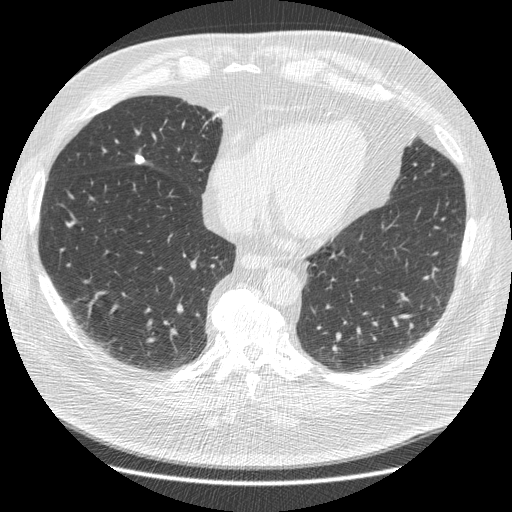
Axial chest CT slice 137 of 426 (counted from the lowest slice); tube voltage 120 kVp, convolution kernel STANDARD; slices 1.25 mm thick, image width 380 mm.
Pulmonary nodule at left=135, top=154, right=145, bottom=165 (box = the union of the readers' outlines on this slice), outlined by all four readers; median longest diameter on this slice 9.1 mm (readers' outlines 9.1–9.3 mm). Median ratings and the readers' spread, for the whole nodule: texture 5/5 (solid) from all four readers; margin 5/5 (circumscribed), all four readers agreeing; median sphericity 4.5/5 (readers ranged 4/5 to 5/5 (round)); calcification solid calcification from all four readers; internal structure soft tissue from all four readers; subtlety 5/5 from all four readers; malignancy likelihood 1/5, all four readers agreeing. Scale key (1–5): texture non-solid→solid, margin indistinct→circumscribed, sphericity linear→round, subtlety extremely subtle→obvious, malignancy likelihood highly unlikely→highly suspicious of cancer. Box edges are in pixels from the top-left corner of the image.